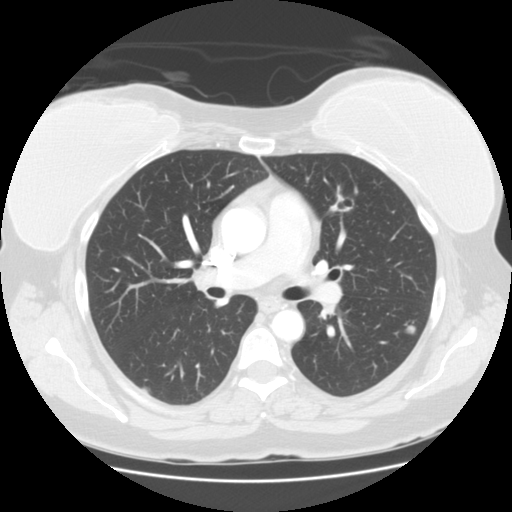
One axial slice (92 of 139, counting up from the lowest) of a chest CT acquired at 120 kVp with the STANDARD kernel; the image is 360 mm wide and the slice is 2.50 mm thick.
Two pulmonary nodules are outlined on this slice; from the image's left to its right: (1) Pulmonary nodule at left=330, top=198, right=356, bottom=212 (box = that reader's outline on this slice), outlined once (the source holds five more outlines, not used); longest diameter on this slice 19.9 mm. Ratings by that reader, for the whole nodule: texture 5/5 (solid); margin 5/5 (circumscribed); sphericity 3/5 (ovoid); calcification absent; internal structure soft tissue; subtlety 3/5; malignancy likelihood 2/5. (2) Pulmonary nodule outlined by all four readers; box left=403, top=325, right=416, bottom=335 (the union of the readers' outlines on this slice); median longest diameter on this slice 8.7 mm (readers' outlines 7.6–9.8 mm). Ratings, median across the readers with their spread, for the whole nodule: texture 3.5/5 at the median of four readers, spread 1/5 (non-solid) to 5/5 (solid); median margin 2.5/5 (readers ranged 1/5 (indistinct) to 4/5); sphericity 4.5/5 at the median of four readers, spread 4/5 to 5/5 (round); calcification absent, all four readers agreeing; internal structure soft tissue, all four readers agreeing; subtlety 4/5 at the median of four readers, spread 1–4; median malignancy likelihood 4/5 (readers ranged 2–4). Scale key (1–5): texture non-solid→solid, margin indistinct→circumscribed, sphericity linear→round, subtlety extremely subtle→obvious, malignancy likelihood highly unlikely→highly suspicious of cancer. Box edges are in pixels from the top-left corner of the image.